One axial slice (46 of 112, counting up from the lowest) of a chest CT acquired at 135 kVp with the FC01 kernel; the image is 333 mm wide and the slice is 3.00 mm thick.
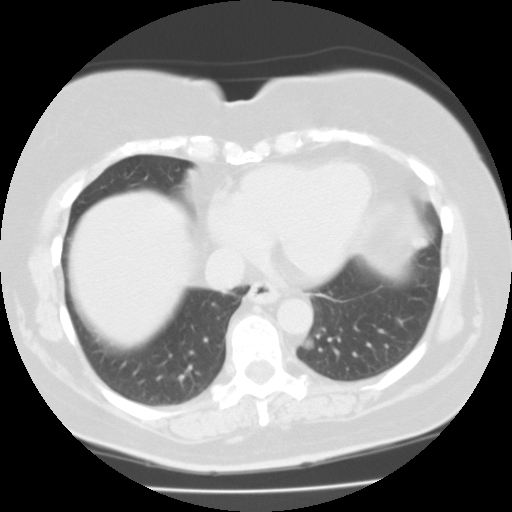
Pulmonary nodule, outlined by all four readers. Box on this slice left=302, top=335, right=315, bottom=350, the union of the readers' outlines on this slice; median longest diameter on this slice 8.6 mm (readers' outlines 7.6–10.8 mm). Median ratings and the readers' spread, for the whole nodule: texture 5/5 (solid), all four readers agreeing; median margin 5/5 (circumscribed) (readers ranged 4/5 to 5/5 (circumscribed)); sphericity 4.5/5 at the median of four readers, spread 4/5 to 5/5 (round); calcification absent from all four readers; internal structure soft tissue, all four readers agreeing; subtlety 4/5 at the median of four readers, spread 3–5; median malignancy likelihood 3.5/5 (readers ranged 2–4). Scale key (1–5): texture non-solid→solid, margin indistinct→circumscribed, sphericity linear→round, subtlety extremely subtle→obvious, malignancy likelihood highly unlikely→highly suspicious of cancer. Box edges are in pixels from the top-left corner of the image.